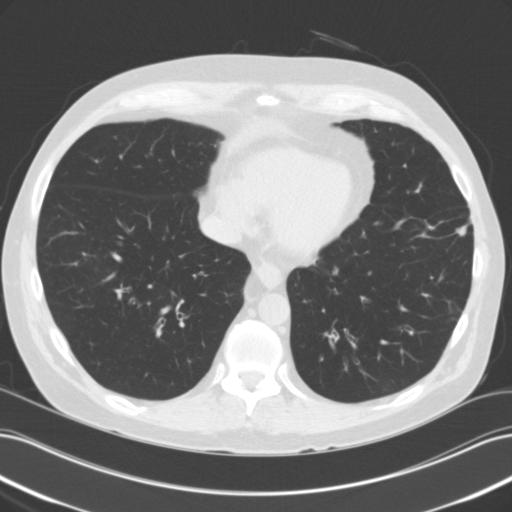
Chest CT, axial plane, 120 kVp, kernel B31f. Slice 39/118 from the bottom of the scan; thickness 3.00 mm; image width 362 mm.
Pulmonary nodule, outlined by all four readers. Box on this slice left=454, top=223, right=469, bottom=238, the union of the readers' outlines on this slice; longest diameter on this slice 10.1 mm on average over the four outlines (9.2–11.4 mm). Ratings, by the readers' most common answer with dissent counted, for the whole nodule: texture 5/5 (solid) by three of four readers; the rest gave 4/5 (one); margin 4/5 by two of four readers; the rest gave 3/5 (one), 5/5 (circumscribed) (one); most readers (three of four) put sphericity at 3/5 (ovoid), others 4/5 (one); calcification absent from all four readers; internal structure soft tissue, all four readers agreeing; subtlety 4/5 by two of four readers; the rest gave 3/5 (one), 5/5 (one); malignancy likelihood 3/5 by three of four readers; the rest gave 2/5 (one). Scale key (1–5): texture non-solid→solid, margin indistinct→circumscribed, sphericity linear→round, subtlety extremely subtle→obvious, malignancy likelihood highly unlikely→highly suspicious of cancer. Box edges are in pixels from the top-left corner of the image.